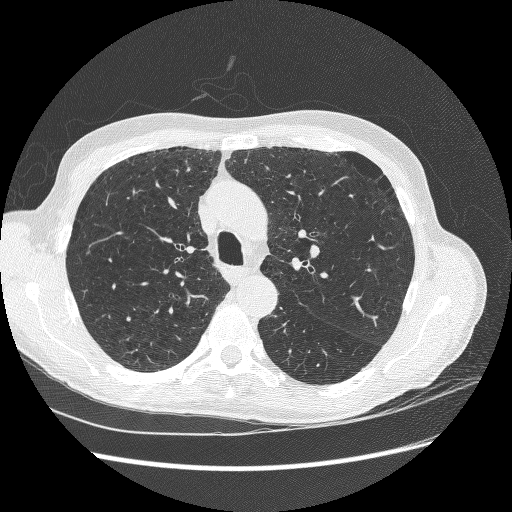
Chest CT, axial plane, 120 kVp, kernel BONE. Slice 192/278 from the bottom of the scan; thickness 1.25 mm; image width 364 mm.
Pulmonary nodule at left=86, top=250, right=90, bottom=255 (box = the union of the readers' outlines on this slice), outlined by three of the four readers, two of them on this slice; the two outlines give a longest diameter on this slice between 4.0 and 4.6 mm. Ratings across the readers, for the whole nodule: texture from 4/5 to 5/5 (solid) across the three readers; margin from 2/5 to 5/5 (circumscribed) across the three readers; sphericity from 4/5 to 5/5 (round) across the three readers; calcification absent, all three readers agreeing; internal structure soft tissue from all three readers; subtlety rated between 1 and 5 out of 5 by the three readers; malignancy likelihood from 2/5 to 3/5 across the three readers. Scale key (1–5): texture non-solid→solid, margin indistinct→circumscribed, sphericity linear→round, subtlety extremely subtle→obvious, malignancy likelihood highly unlikely→highly suspicious of cancer. Box edges are in pixels from the top-left corner of the image.